Axial chest CT slice 124 of 197 (counted from the lowest slice); tube voltage 120 kVp, convolution kernel LUNG; slices 1.25 mm thick, image width 360 mm.
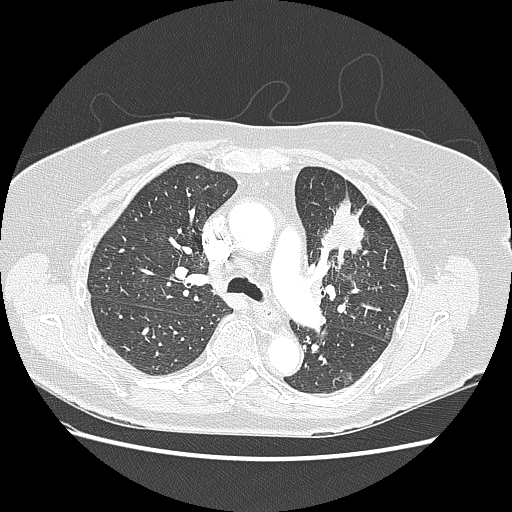
Pulmonary nodule at left=340, top=370, right=354, bottom=386 (box = the union of the readers' outlines on this slice), outlined by three of the four readers; longest diameter on this slice 11.0 mm on average over the three outlines (10.0–12.7 mm). The readers' prevailing ratings and who disagreed, for the whole nodule: texture 1/5 (non-solid) by two of three readers; the rest gave 2/5 (one); most readers (two of three) put margin at 4/5, others 1/5 (indistinct) (one); sphericity 3/5 (ovoid) by two of three readers; the rest gave 4/5 (one); calcification absent, all three readers agreeing; internal structure soft tissue from all three readers; most readers (two of three) put subtlety at 4/5, others 3/5 (one); most readers (two of three) put malignancy likelihood at 4/5, others 2/5 (one). Scale key (1–5): texture non-solid→solid, margin indistinct→circumscribed, sphericity linear→round, subtlety extremely subtle→obvious, malignancy likelihood highly unlikely→highly suspicious of cancer. Box edges are in pixels from the top-left corner of the image.